Axial slice 195 of 429 of a chest CT (slice 1 is the lowest), reconstructed with the B30f kernel at 120 kVp; 0.75 mm slice thickness and 300 mm image width.
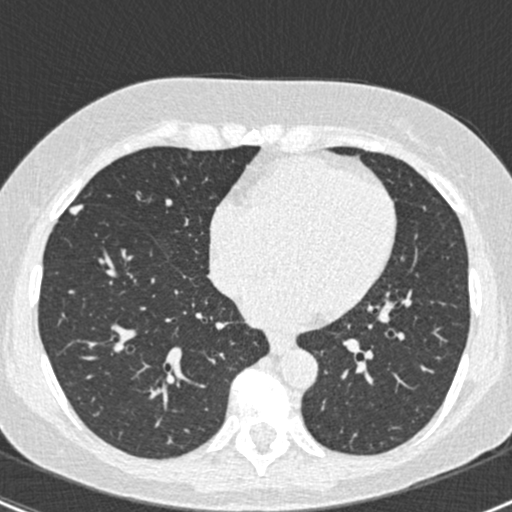
Pulmonary nodule outlined by three of the four readers; box left=68, top=203, right=84, bottom=216 (the union of the readers' outlines on this slice); the three outlines give a longest diameter on this slice between 8.9 and 10.2 mm. The readers' ratings, as ranges where they differ, for the whole nodule: texture 5/5 (solid) from all three readers; margin from 4/5 to 5/5 (circumscribed) across the three readers; sphericity from 2/5 to 3/5 (ovoid) across the three readers; calcification absent, all three readers agreeing; internal structure soft tissue, all three readers agreeing; subtlety 5/5, all three readers agreeing; malignancy likelihood 2–4/5 (the readers disagree). Scale key (1–5): texture non-solid→solid, margin indistinct→circumscribed, sphericity linear→round, subtlety extremely subtle→obvious, malignancy likelihood highly unlikely→highly suspicious of cancer. Box edges are in pixels from the top-left corner of the image.